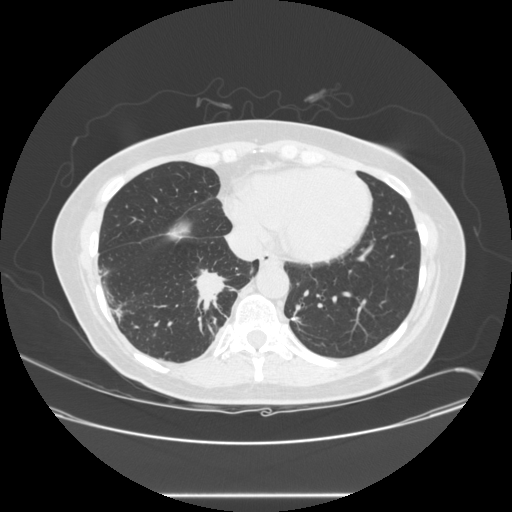
Chest CT, axial plane, 120 kVp, kernel STANDARD. Slice 100/257 from the bottom of the scan; thickness 1.25 mm; image width 400 mm.
Pulmonary nodule outlined by all four readers; box left=192, top=267, right=236, bottom=318 (the union of the readers' outlines on this slice); longest diameter on this slice 22.1–43.3 mm across the four outlines. Ratings across the readers, for the whole nodule: texture 5/5 (solid) from all four readers; margin from 1/5 (indistinct) to 5/5 (circumscribed) across the four readers; sphericity from 3/5 (ovoid) to 4/5 across the four readers; calcification absent from all four readers; internal structure soft tissue from all four readers; subtlety 5/5, all four readers agreeing; malignancy likelihood 5/5 from all four readers. Scale key (1–5): texture non-solid→solid, margin indistinct→circumscribed, sphericity linear→round, subtlety extremely subtle→obvious, malignancy likelihood highly unlikely→highly suspicious of cancer. Box edges are in pixels from the top-left corner of the image.